Chest CT, axial plane, 120 kVp, kernel D. Slice 155/295 from the bottom of the scan; thickness 2.00 mm; image width 349 mm.
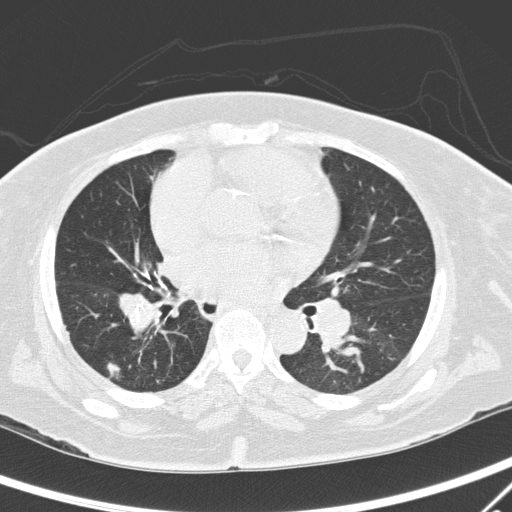
Pulmonary nodule at left=103, top=360, right=124, bottom=381 (box = that reader's outline on this slice), outlined by one of the four readers; longest diameter on this slice 17.8 mm. Ratings by that reader, for the whole nodule: texture 4/5; margin 1/5 (indistinct); sphericity 3/5 (ovoid); calcification absent; internal structure soft tissue; subtlety 5/5; malignancy likelihood 5/5. Scale key (1–5): texture non-solid→solid, margin indistinct→circumscribed, sphericity linear→round, subtlety extremely subtle→obvious, malignancy likelihood highly unlikely→highly suspicious of cancer. Box edges are in pixels from the top-left corner of the image.